Axial chest CT slice 173 of 513 (counted from the lowest slice); tube voltage 120 kVp, convolution kernel STANDARD; slices 1.25 mm thick, image width 360 mm.
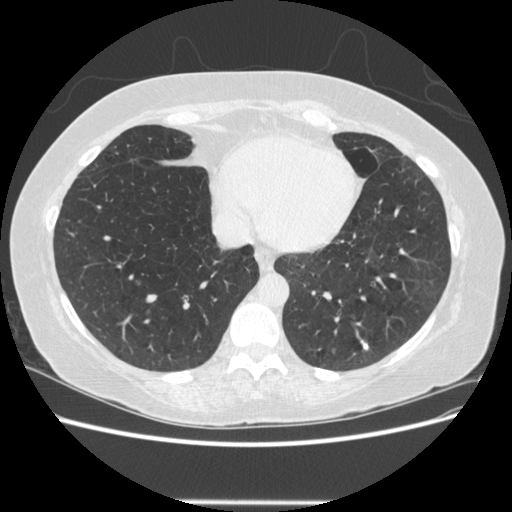
Pulmonary nodule at left=361, top=340, right=368, bottom=351 (box = the union of the readers' outlines on this slice), outlined by all four readers; median longest diameter on this slice 5.3 mm (readers' outlines 4.5–7.9 mm). Median ratings and the readers' spread, for the whole nodule: texture 5/5 (solid) from all four readers; margin 4.5/5 at the median of four readers, spread 1/5 (indistinct) to 5/5 (circumscribed); median sphericity 5/5 (round) (readers ranged 3/5 (ovoid) to 5/5 (round)); calcification: solid calcification (three), absent (one); internal structure soft tissue, all four readers agreeing; median subtlety 5/5 (readers ranged 4–5); malignancy likelihood 1/5 at the median of four readers, spread 1–4. Scale key (1–5): texture non-solid→solid, margin indistinct→circumscribed, sphericity linear→round, subtlety extremely subtle→obvious, malignancy likelihood highly unlikely→highly suspicious of cancer. Box edges are in pixels from the top-left corner of the image.